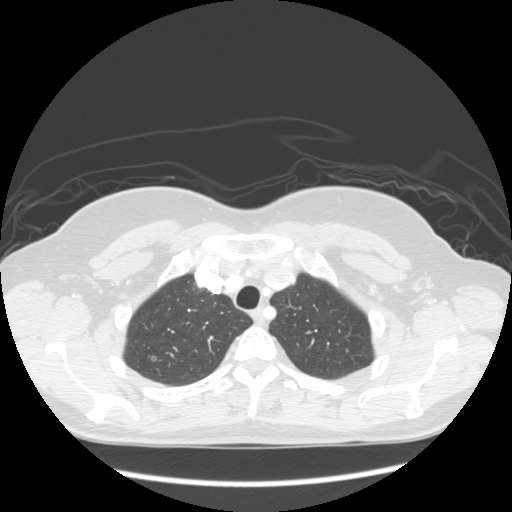
Chest CT, axial plane, 120 kVp, kernel STANDARD. Slice 108/133 from the bottom of the scan; thickness 2.50 mm; image width 360 mm.
Pulmonary nodule outlined by one of the four readers; box left=149, top=356, right=156, bottom=361 (that reader's outline on this slice); longest diameter on this slice 5.7 mm. Ratings by that reader, for the whole nodule: texture 4/5; margin 3/5; sphericity 5/5 (round); calcification absent; internal structure soft tissue; subtlety 1/5; malignancy likelihood 2/5. Scale key (1–5): texture non-solid→solid, margin indistinct→circumscribed, sphericity linear→round, subtlety extremely subtle→obvious, malignancy likelihood highly unlikely→highly suspicious of cancer. Box edges are in pixels from the top-left corner of the image.